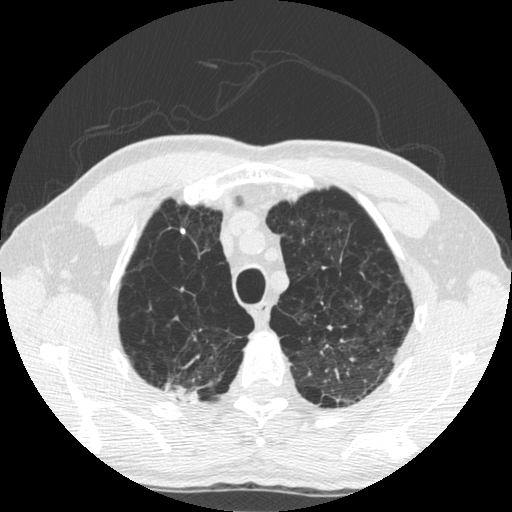
Slice 425/535 of a chest CT, counting up from the lowest; image width 340 mm, slice thickness 1.25 mm. Pulmonary nodule, outlined by two of the four readers. Box on this slice left=180, top=228, right=186, bottom=235, the union of the readers' outlines on this slice; the two outlines give a longest diameter on this slice between 4.5 and 4.8 mm. Ratings across the readers, for the whole nodule: texture 5/5 (solid) from both readers; margin 5/5 (circumscribed) from both readers; sphericity from 4/5 to 5/5 (round) across the two readers; calcification solid calcification from both readers; internal structure soft tissue from both readers; subtlety from 2/5 to 4/5 across the two readers; malignancy likelihood 1/5 from both readers. Scale key (1–5): texture non-solid→solid, margin indistinct→circumscribed, sphericity linear→round, subtlety extremely subtle→obvious, malignancy likelihood highly unlikely→highly suspicious of cancer. Box edges are in pixels from the top-left corner of the image.
Scan settings: 120 kVp, STANDARD reconstruction kernel.